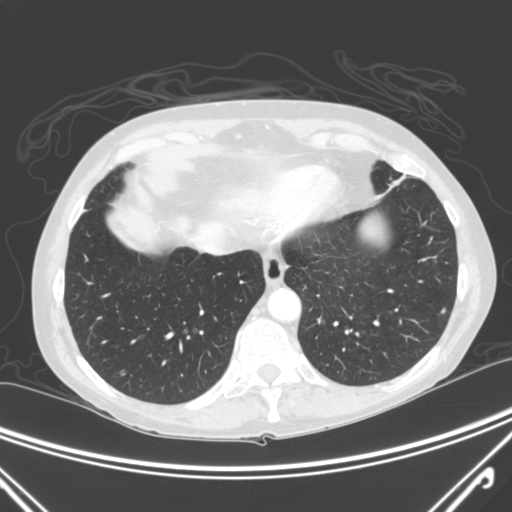
Axial slice 75 of 300 of a chest CT (slice 1 is the lowest), reconstructed with the C kernel at 120 kVp; 2.00 mm slice thickness and 366 mm image width.
Pulmonary nodule at left=440, top=307, right=446, bottom=314 (box = the union of the readers' outlines on this slice), outlined by two of the four readers; longest diameter on this slice 5.2–5.8 mm across the two outlines. Ratings across the readers, for the whole nodule: texture from 4/5 to 5/5 (solid) across the two readers; margin from 3/5 to 4/5 across the two readers; sphericity from 2/5 to 4/5 across the two readers; calcification absent, both readers agreeing; internal structure soft tissue from both readers; subtlety rated between 3 and 5 out of 5 by the two readers; malignancy likelihood 2–3/5 (the readers disagree). Scale key (1–5): texture non-solid→solid, margin indistinct→circumscribed, sphericity linear→round, subtlety extremely subtle→obvious, malignancy likelihood highly unlikely→highly suspicious of cancer. Box edges are in pixels from the top-left corner of the image.